One axial slice (187 of 270, counting up from the lowest) of a chest CT acquired at 120 kVp with the BONE kernel; the image is 309 mm wide and the slice is 1.25 mm thick.
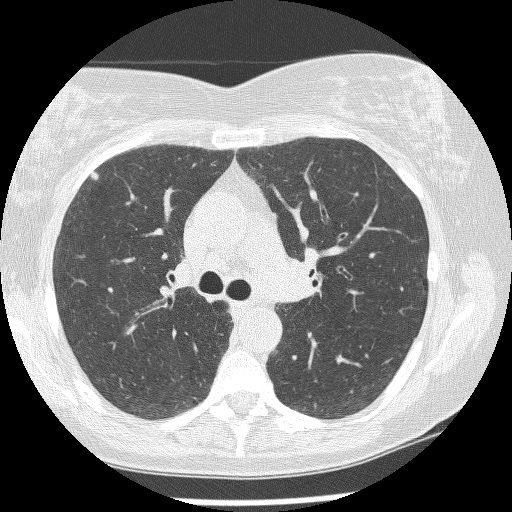
Pulmonary nodule outlined by all four readers; box left=89, top=171, right=99, bottom=181 (the union of the readers' outlines on this slice); the four outlines give a longest diameter on this slice between 5.4 and 6.5 mm. Ratings across the readers, for the whole nodule: texture from 4/5 to 5/5 (solid) across the four readers; margin from 4/5 to 5/5 (circumscribed) across the four readers; sphericity from 3/5 (ovoid) to 5/5 (round) across the four readers; calcification absent from all four readers; internal structure soft tissue, all four readers agreeing; subtlety rated between 3 and 4 out of 5 by the four readers; malignancy likelihood rated between 3 and 4 out of 5 by the four readers. Scale key (1–5): texture non-solid→solid, margin indistinct→circumscribed, sphericity linear→round, subtlety extremely subtle→obvious, malignancy likelihood highly unlikely→highly suspicious of cancer. Box edges are in pixels from the top-left corner of the image.